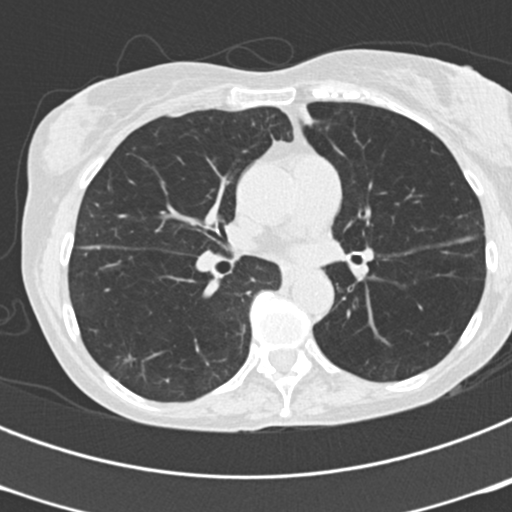
Axial chest CT slice 111 of 199 (counted from the lowest slice); tube voltage 120 kVp, convolution kernel B30f; slices 2.00 mm thick, image width 290 mm.
Pulmonary nodule at left=122, top=353, right=136, bottom=366 (box = the union of the readers' outlines on this slice), outlined by all four readers, two of them on this slice; median longest diameter on this slice 7.3 mm (readers' outlines 7.2–7.4 mm). Ratings, median across the readers with their spread, for the whole nodule: median texture 4/5 (readers ranged 4/5 to 5/5 (solid)); median margin 3.5/5 (readers ranged 2/5 to 4/5); median sphericity 3.5/5 (readers ranged 2/5 to 5/5 (round)); calcification absent from all four readers; internal structure soft tissue, all four readers agreeing; median subtlety 4.5/5 (readers ranged 3–5); median malignancy likelihood 4.5/5 (readers ranged 3–5). Scale key (1–5): texture non-solid→solid, margin indistinct→circumscribed, sphericity linear→round, subtlety extremely subtle→obvious, malignancy likelihood highly unlikely→highly suspicious of cancer. Box edges are in pixels from the top-left corner of the image.